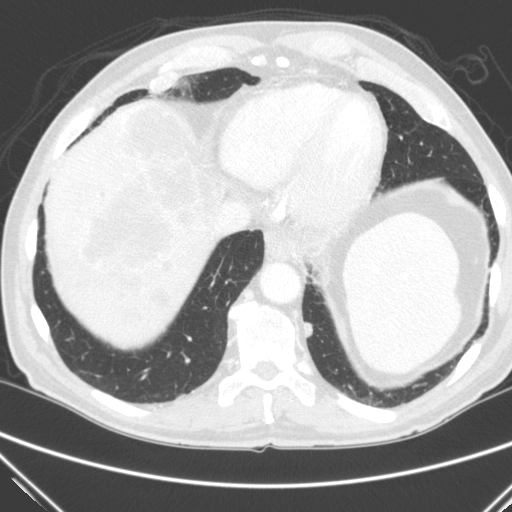
Axial slice 57 of 290 of a chest CT (slice 1 is the lowest), reconstructed with the C kernel at 120 kVp; 2.00 mm slice thickness and 349 mm image width.
Pulmonary nodule, outlined by all four readers. Box on this slice left=303, top=321, right=314, bottom=339, the union of the readers' outlines on this slice; median longest diameter on this slice 11.3 mm (readers' outlines 10.4–11.7 mm). Median ratings and the readers' spread, for the whole nodule: texture 5/5 (solid) from all four readers; margin 4/5 at the median of four readers, spread 4/5 to 5/5 (circumscribed); median sphericity 3/5 (ovoid) (readers ranged 2/5 to 4/5); calcification absent from all four readers; internal structure soft tissue, all four readers agreeing; subtlety 4/5 at the median of four readers, spread 3–5; malignancy likelihood 3/5 at the median of four readers, spread 3–4. Scale key (1–5): texture non-solid→solid, margin indistinct→circumscribed, sphericity linear→round, subtlety extremely subtle→obvious, malignancy likelihood highly unlikely→highly suspicious of cancer. Box edges are in pixels from the top-left corner of the image.